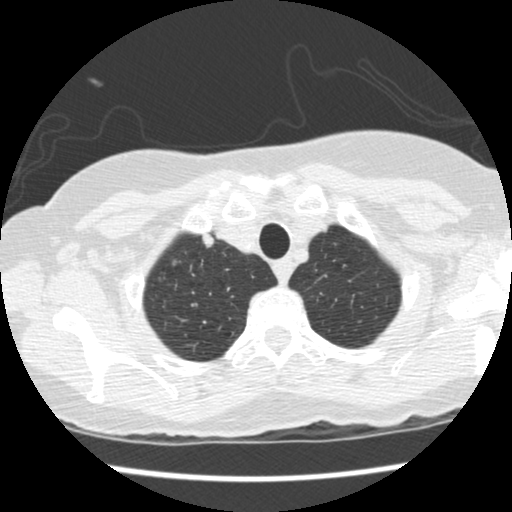
Axial chest CT slice 405 of 458 (counted from the lowest slice); tube voltage 120 kVp, convolution kernel STANDARD; slices 1.25 mm thick, image width 300 mm.
Pulmonary nodule outlined by all four readers; box left=201, top=233, right=214, bottom=248 (the union of the readers' outlines on this slice); longest diameter on this slice 8.7 mm on average over the four outlines (8.2–9.1 mm). The readers' prevailing ratings and who disagreed, for the whole nodule: texture 5/5 (solid) by three of four readers; the rest gave 4/5 (one); margin split among the readers: 4/5 (two), 5/5 (circumscribed) (two); sphericity 3/5 (ovoid) by two of four readers; the rest gave 4/5 (one), 5/5 (round) (one); calcification absent from all four readers; internal structure soft tissue from all four readers; subtlety split among the readers: 4/5 (two), 5/5 (two); malignancy likelihood 4/5 by two of four readers; the rest gave 2/5 (one), 3/5 (one). Scale key (1–5): texture non-solid→solid, margin indistinct→circumscribed, sphericity linear→round, subtlety extremely subtle→obvious, malignancy likelihood highly unlikely→highly suspicious of cancer. Box edges are in pixels from the top-left corner of the image.